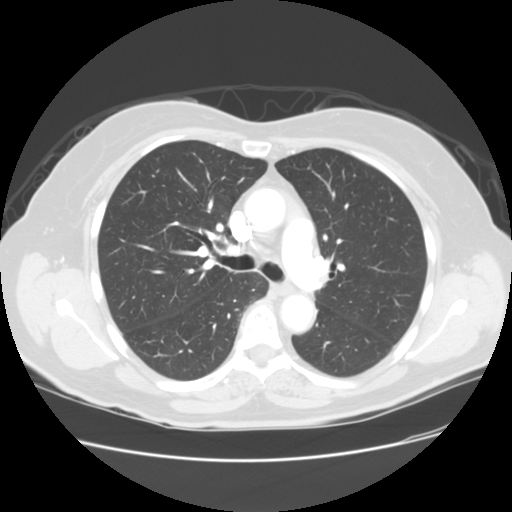
One axial slice (79 of 119, counting up from the lowest) of a chest CT acquired at 120 kVp with the STANDARD kernel; the image is 360 mm wide and the slice is 2.50 mm thick.
No nodule 3 mm or larger was outlined here by any reader.